One axial slice (216 of 261, counting up from the lowest) of a chest CT acquired at 120 kVp with the STANDARD kernel; the image is 350 mm wide and the slice is 1.25 mm thick.
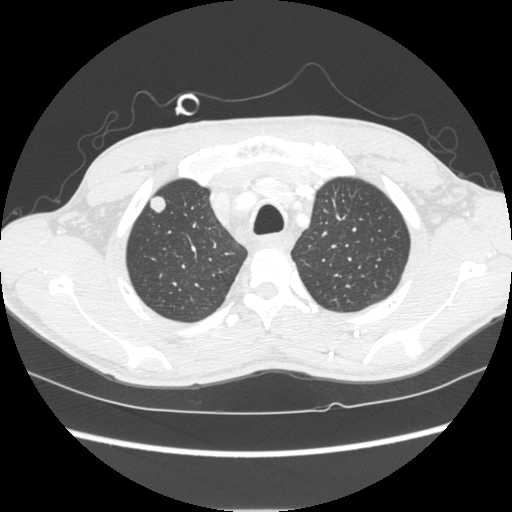
Pulmonary nodule at left=150, top=196, right=166, bottom=213 (box = the union of the readers' outlines on this slice), outlined by all four readers; median longest diameter on this slice 12.3 mm (readers' outlines 12.3–13.7 mm). Median ratings and the readers' spread, for the whole nodule: texture 5/5 (solid) from all four readers; margin 5/5 (circumscribed) from all four readers; median sphericity 4.5/5 (readers ranged 4/5 to 5/5 (round)); calcification absent, all four readers agreeing; internal structure soft tissue, all four readers agreeing; subtlety 4.5/5 at the median of four readers, spread 3–5; median malignancy likelihood 4/5 (readers ranged 2–5). Scale key (1–5): texture non-solid→solid, margin indistinct→circumscribed, sphericity linear→round, subtlety extremely subtle→obvious, malignancy likelihood highly unlikely→highly suspicious of cancer. Box edges are in pixels from the top-left corner of the image.